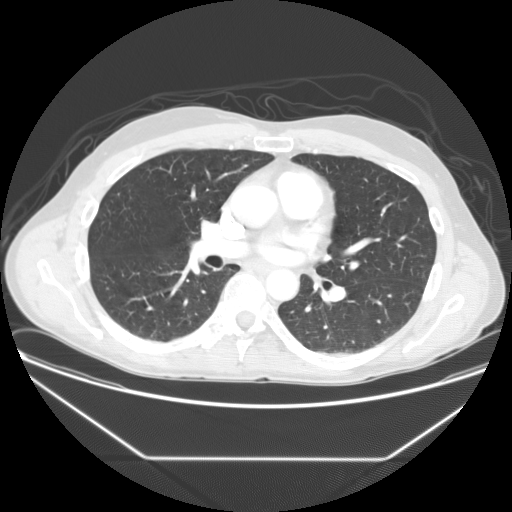
Chest CT, axial plane, 120 kVp, kernel STANDARD. Slice 82/137 from the bottom of the scan; thickness 2.50 mm; image width 400 mm.
This slice carries no reader outline of a nodule 3 mm or larger.